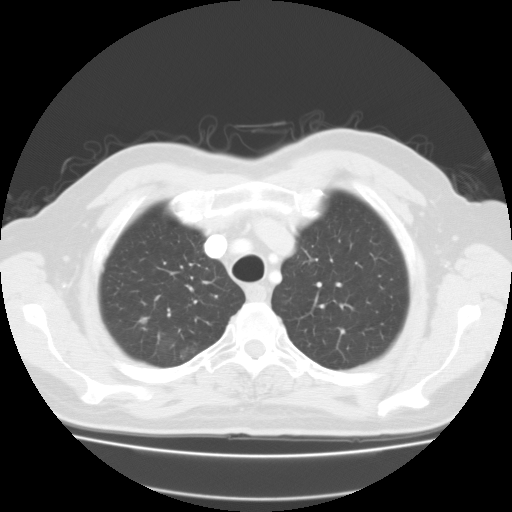
Slice 104/127 of a chest CT, counting up from the lowest; image width 384 mm, slice thickness 3.00 mm. Pulmonary nodule, outlined by three of the four readers. Box on this slice left=139, top=316, right=149, bottom=325, the union of the readers' outlines on this slice; median longest diameter on this slice 7.7 mm (readers' outlines 5.7–8.7 mm). Ratings, median across the readers with their spread, for the whole nodule: texture 5/5 (solid) at the median of three readers, spread 3/5 (part-solid) to 5/5 (solid); margin 4/5 at the median of three readers, spread 3/5 to 4/5; sphericity 4/5, all three readers agreeing; calcification absent, all three readers agreeing; internal structure soft tissue, all three readers agreeing; median subtlety 4/5 (readers ranged 2–5); median malignancy likelihood 3/5 (readers ranged 2–3). Scale key (1–5): texture non-solid→solid, margin indistinct→circumscribed, sphericity linear→round, subtlety extremely subtle→obvious, malignancy likelihood highly unlikely→highly suspicious of cancer. Box edges are in pixels from the top-left corner of the image.
Scan settings: 135 kVp, FC01 reconstruction kernel.